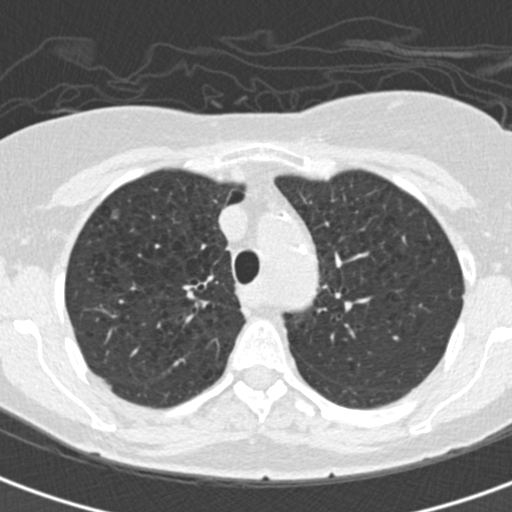
This is axial slice 149 of 193 (slice 1 is the lowest) of a chest CT; the image is 280 mm wide and the slice is 2.00 mm thick. Pulmonary nodule at left=110, top=209, right=120, bottom=220 (box = the union of the readers' outlines on this slice), outlined by two of the four readers; the two outlines give a longest diameter on this slice between 6.2 and 7.4 mm. The readers' ratings, as ranges where they differ, for the whole nodule: texture 1/5 (non-solid) from both readers; margin 2/5 from both readers; sphericity 5/5 (round), both readers agreeing; calcification absent, both readers agreeing; internal structure soft tissue from both readers; subtlety from 1/5 to 2/5 across the two readers; malignancy likelihood 2/5 from both readers. Scale key (1–5): texture non-solid→solid, margin indistinct→circumscribed, sphericity linear→round, subtlety extremely subtle→obvious, malignancy likelihood highly unlikely→highly suspicious of cancer. Box edges are in pixels from the top-left corner of the image.
Tube voltage 120 kVp; convolution kernel B30f.